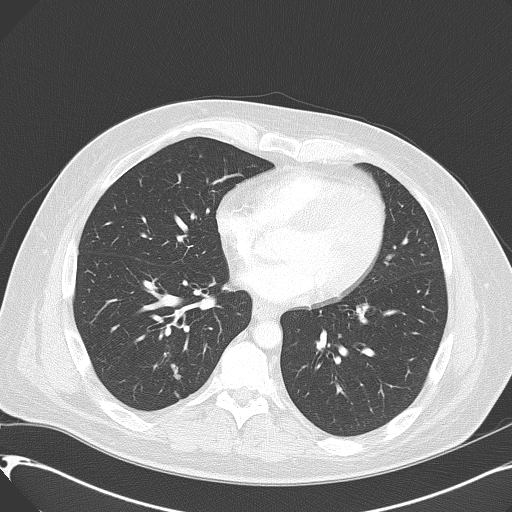
Slice 237/416 of a chest CT, counting up from the lowest; image width 370 mm, slice thickness 2.00 mm. Pulmonary nodule outlined by one of the four readers; box left=174, top=373, right=181, bottom=380 (that reader's outline on this slice); longest diameter on this slice 6.2 mm. That reader's ratings, for the whole nodule: texture 1/5 (non-solid); margin 2/5; sphericity 5/5 (round); calcification absent; internal structure soft tissue; subtlety 1/5; malignancy likelihood 2/5. Scale key (1–5): texture non-solid→solid, margin indistinct→circumscribed, sphericity linear→round, subtlety extremely subtle→obvious, malignancy likelihood highly unlikely→highly suspicious of cancer. Box edges are in pixels from the top-left corner of the image.
Acquired at 120 kVp and reconstructed with the B70f kernel.